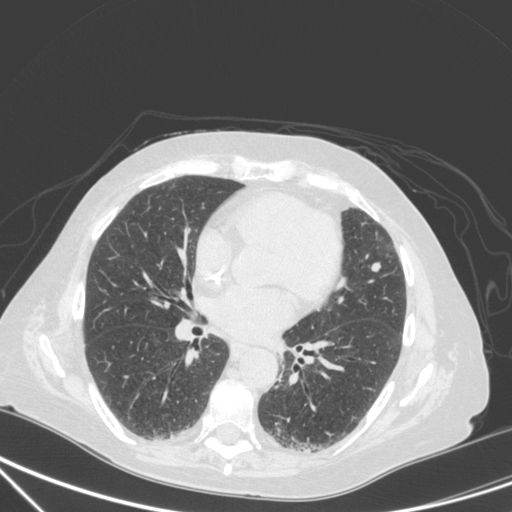
Axial chest CT slice 154 of 350 (counted from the lowest slice); tube voltage 120 kVp, convolution kernel C; slices 1.50 mm thick, image width 371 mm.
Pulmonary nodule, outlined by all four readers. Box on this slice left=370, top=262, right=381, bottom=273, the union of the readers' outlines on this slice; longest diameter on this slice 8.3 mm on average over the four outlines (7.2–8.8 mm). The readers' prevailing ratings and who disagreed, for the whole nodule: most readers (three of four) put texture at 5/5 (solid), others 4/5 (one); most readers (three of four) put margin at 4/5, others 5/5 (circumscribed) (one); sphericity split among the readers: 3/5 (ovoid) (two), 4/5 (two); calcification absent, all four readers agreeing; internal structure soft tissue from all four readers; subtlety 5/5, all four readers agreeing; malignancy likelihood 2/5 by two of four readers; the rest gave 4/5 (one), 5/5 (one). Scale key (1–5): texture non-solid→solid, margin indistinct→circumscribed, sphericity linear→round, subtlety extremely subtle→obvious, malignancy likelihood highly unlikely→highly suspicious of cancer. Box edges are in pixels from the top-left corner of the image.